Chest CT, axial plane, 120 kVp, kernel STANDARD. Slice 112/484 from the bottom of the scan; thickness 1.25 mm; image width 300 mm.
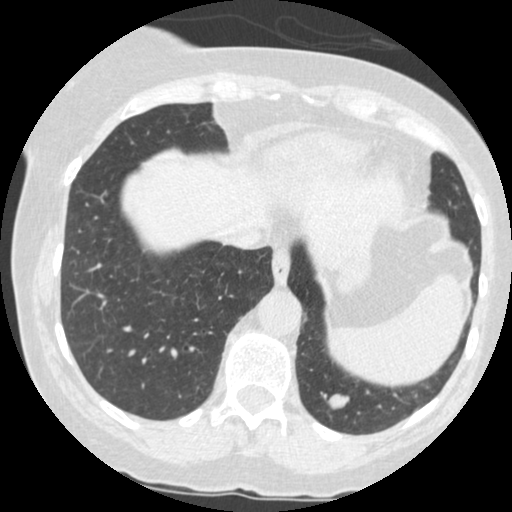
Pulmonary nodule, outlined by all four readers. Box on this slice left=326, top=394, right=349, bottom=410, the union of the readers' outlines on this slice; longest diameter on this slice 12.1–13.4 mm across the four outlines. The readers' ratings, as ranges where they differ, for the whole nodule: texture 5/5 (solid) from all four readers; margin 5/5 (circumscribed) from all four readers; sphericity from 3/5 (ovoid) to 5/5 (round) across the four readers; calcification absent from all four readers; internal structure soft tissue, all four readers agreeing; subtlety 5/5 from all four readers; malignancy likelihood 2–5/5 (the readers disagree). Scale key (1–5): texture non-solid→solid, margin indistinct→circumscribed, sphericity linear→round, subtlety extremely subtle→obvious, malignancy likelihood highly unlikely→highly suspicious of cancer. Box edges are in pixels from the top-left corner of the image.